Axial chest CT slice 82 of 290 (counted from the lowest slice); tube voltage 120 kVp, convolution kernel B; slices 2.00 mm thick, image width 327 mm.
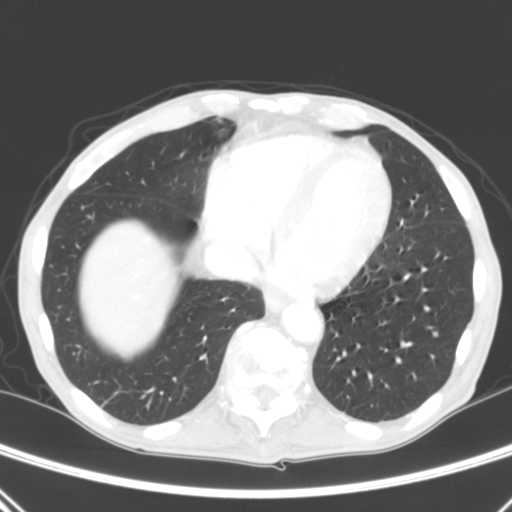
Pulmonary nodule outlined by three of the four readers; box left=431, top=331, right=438, bottom=338 (the union of the readers' outlines on this slice); the three outlines give a longest diameter on this slice between 4.6 and 5.5 mm. The readers' ratings, as ranges where they differ, for the whole nodule: texture from 3/5 (part-solid) to 5/5 (solid) across the three readers; margin from 2/5 to 5/5 (circumscribed) across the three readers; sphericity from 3/5 (ovoid) to 4/5 across the three readers; calcification absent, all three readers agreeing; internal structure soft tissue from all three readers; subtlety rated between 4 and 5 out of 5 by the three readers; malignancy likelihood 2–3/5 (the readers disagree). Scale key (1–5): texture non-solid→solid, margin indistinct→circumscribed, sphericity linear→round, subtlety extremely subtle→obvious, malignancy likelihood highly unlikely→highly suspicious of cancer. Box edges are in pixels from the top-left corner of the image.